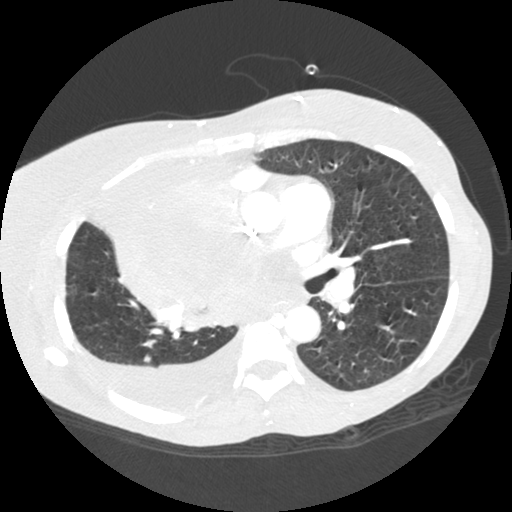
One axial slice (132 of 238, counting up from the lowest) of a chest CT acquired at 120 kVp with the STANDARD kernel; the image is 320 mm wide and the slice is 1.25 mm thick.
Pulmonary nodule at left=143, top=354, right=152, bottom=363 (box = the union of the readers' outlines on this slice), outlined by all four readers; the four outlines give a longest diameter on this slice between 4.8 and 6.4 mm. Ratings across the readers, for the whole nodule: texture 5/5 (solid) from all four readers; margin from 4/5 to 5/5 (circumscribed) across the four readers; sphericity from 3/5 (ovoid) to 5/5 (round) across the four readers; calcification absent, all four readers agreeing; internal structure soft tissue, all four readers agreeing; subtlety from 3/5 to 5/5 across the four readers; malignancy likelihood 2–3/5 (the readers disagree). Scale key (1–5): texture non-solid→solid, margin indistinct→circumscribed, sphericity linear→round, subtlety extremely subtle→obvious, malignancy likelihood highly unlikely→highly suspicious of cancer. Box edges are in pixels from the top-left corner of the image.